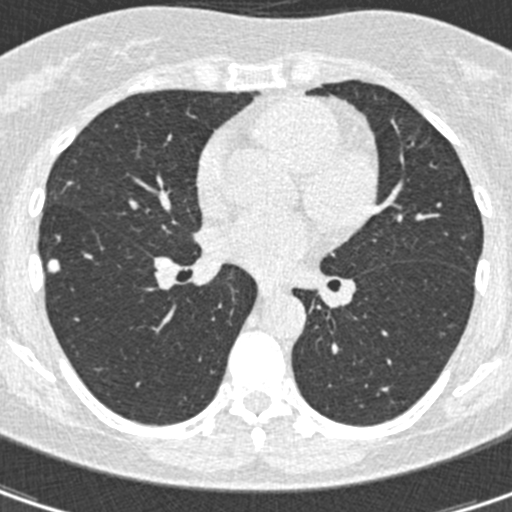
This is axial slice 230 of 441 (slice 1 is the lowest) of a chest CT; the image is 266 mm wide and the slice is 0.75 mm thick. Pulmonary nodule at left=47, top=258, right=61, bottom=273 (box = the union of the readers' outlines on this slice), outlined by three of the four readers; median longest diameter on this slice 8.2 mm (readers' outlines 8.2 mm). Median ratings and the readers' spread, for the whole nodule: median texture 5/5 (solid) (readers ranged 4/5 to 5/5 (solid)); margin 4/5 at the median of three readers, spread 4/5 to 5/5 (circumscribed); median sphericity 4/5 (readers ranged 4/5 to 5/5 (round)); calcification: absent (two), solid calcification (one); internal structure soft tissue, all three readers agreeing; median subtlety 4/5 (readers ranged 4–5); malignancy likelihood 1/5 at the median of three readers, spread 1–3. Scale key (1–5): texture non-solid→solid, margin indistinct→circumscribed, sphericity linear→round, subtlety extremely subtle→obvious, malignancy likelihood highly unlikely→highly suspicious of cancer. Box edges are in pixels from the top-left corner of the image.
Acquired at 120 kVp and reconstructed with the B30f kernel.